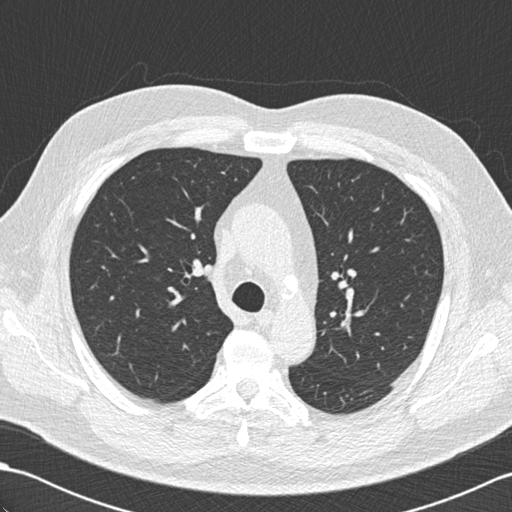
Axial chest CT slice 145 of 203 (counted from the lowest slice); tube voltage 120 kVp, convolution kernel B30f; slices 2.00 mm thick, image width 350 mm.
Pulmonary nodule, outlined by one of the four readers. Box on this slice left=347, top=269, right=357, bottom=278, that reader's outline on this slice; longest diameter on this slice 7.6 mm. Ratings by that reader, for the whole nodule: texture 4/5; margin 5/5 (circumscribed); sphericity 4/5; calcification non-central calcification; internal structure soft tissue; subtlety 4/5; malignancy likelihood 2/5. Scale key (1–5): texture non-solid→solid, margin indistinct→circumscribed, sphericity linear→round, subtlety extremely subtle→obvious, malignancy likelihood highly unlikely→highly suspicious of cancer. Box edges are in pixels from the top-left corner of the image.